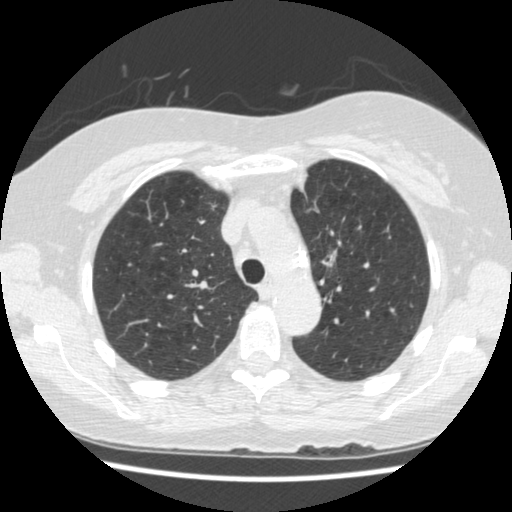
Axial slice 347 of 474 of a chest CT (slice 1 is the lowest), reconstructed with the STANDARD kernel at 120 kVp; 1.25 mm slice thickness and 320 mm image width.
Pulmonary nodule at left=321, top=249, right=337, bottom=267 (box = that reader's outline on this slice), outlined by one of the four readers; longest diameter on this slice 12.9 mm. That reader's ratings, for the whole nodule: texture 1/5 (non-solid); margin 2/5; sphericity 3/5 (ovoid); calcification absent; internal structure soft tissue; subtlety 3/5; malignancy likelihood 2/5. Scale key (1–5): texture non-solid→solid, margin indistinct→circumscribed, sphericity linear→round, subtlety extremely subtle→obvious, malignancy likelihood highly unlikely→highly suspicious of cancer. Box edges are in pixels from the top-left corner of the image.